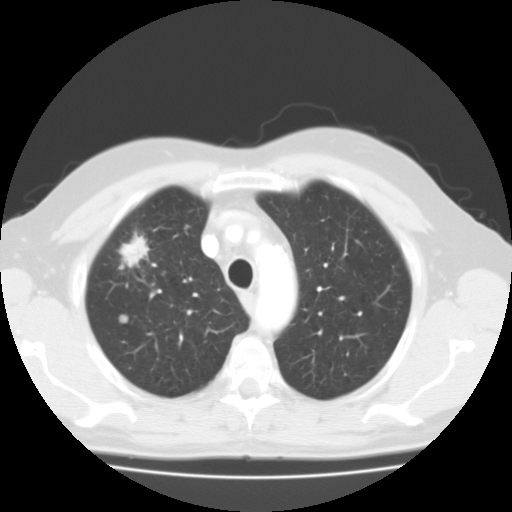
One axial slice (87 of 109, counting up from the lowest) of a chest CT acquired at 135 kVp with the FC01 kernel; the image is 369 mm wide and the slice is 3.00 mm thick.
Two pulmonary nodules on this slice, listed from the image's left to its right. (1) Pulmonary nodule outlined by all four readers; box left=118, top=314, right=129, bottom=325 (the union of the readers' outlines on this slice); median longest diameter on this slice 8.3 mm (readers' outlines 8.2–9.2 mm). Ratings, median across the readers with their spread, for the whole nodule: median texture 5/5 (solid) (readers ranged 2/5 to 5/5 (solid)); median margin 4/5 (readers ranged 3/5 to 5/5 (circumscribed)); median sphericity 4.5/5 (readers ranged 3/5 (ovoid) to 5/5 (round)); calcification absent, all four readers agreeing; internal structure soft tissue, all four readers agreeing; subtlety 4/5 at the median of four readers, spread 3–5; malignancy likelihood 2/5 at the median of four readers, spread 2–3. (2) Pulmonary nodule, outlined by three of the four readers. Box on this slice left=118, top=232, right=149, bottom=271, the union of the readers' outlines on this slice; longest diameter on this slice 25.7–30.4 mm across the three outlines. Ratings across the readers, for the whole nodule: texture from 4/5 to 5/5 (solid) across the three readers; margin from 1/5 (indistinct) to 4/5 across the three readers; sphericity from 2/5 to 3/5 (ovoid) across the three readers; calcification absent, all three readers agreeing; internal structure soft tissue, all three readers agreeing; subtlety 5/5 from all three readers; malignancy likelihood from 3/5 to 5/5 across the three readers. Scale key (1–5): texture non-solid→solid, margin indistinct→circumscribed, sphericity linear→round, subtlety extremely subtle→obvious, malignancy likelihood highly unlikely→highly suspicious of cancer. Box edges are in pixels from the top-left corner of the image.